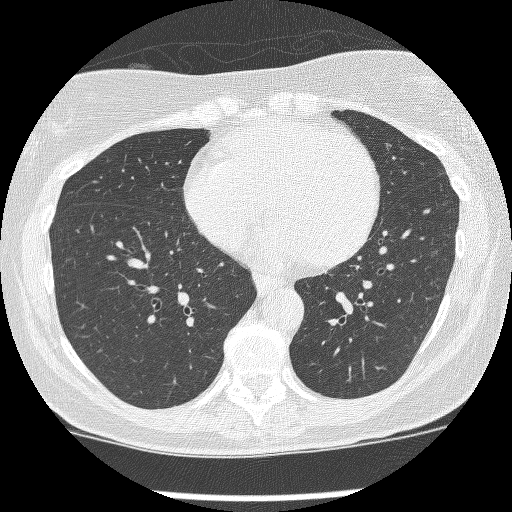
Slice 111/257 of a chest CT, counting up from the lowest; image width 295 mm, slice thickness 1.25 mm. Pulmonary nodule outlined by three of the four readers, two of them on this slice; box left=429, top=249, right=436, bottom=257 (the union of the readers' outlines on this slice); the two outlines give a longest diameter on this slice between 3.9 and 4.6 mm. Ratings across the readers, for the whole nodule: texture from 1/5 (non-solid) to 5/5 (solid) across the three readers; margin from 1/5 (indistinct) to 4/5 across the three readers; sphericity from 2/5 to 3/5 (ovoid) across the three readers; calcification absent from all three readers; internal structure soft tissue from all three readers; subtlety 1–5/5 (the readers disagree); malignancy likelihood from 3/5 to 4/5 across the three readers. Scale key (1–5): texture non-solid→solid, margin indistinct→circumscribed, sphericity linear→round, subtlety extremely subtle→obvious, malignancy likelihood highly unlikely→highly suspicious of cancer. Box edges are in pixels from the top-left corner of the image.
Tube voltage 120 kVp; convolution kernel BONE.